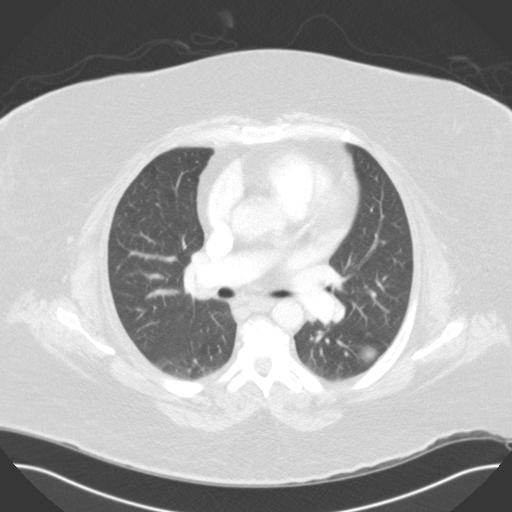
Chest CT, axial plane, 120 kVp, kernel B31f. Slice 81/117 from the bottom of the scan; thickness 3.00 mm; image width 399 mm.
Pulmonary nodule at left=359, top=345, right=376, bottom=361 (box = the union of the readers' outlines on this slice), outlined by two of the four readers; median longest diameter on this slice 13.6 mm (readers' outlines 13.2–13.9 mm). Ratings, median across the readers with their spread, for the whole nodule: texture 5/5 (solid) from both readers; margin 5/5 (circumscribed) from both readers; sphericity 5/5 (round) from both readers; calcification split among the readers: laminated calcification (one), absent (one); internal structure soft tissue, both readers agreeing; subtlety 5/5 from both readers; malignancy likelihood 2.5/5 at the median of two readers, spread 2–3. Scale key (1–5): texture non-solid→solid, margin indistinct→circumscribed, sphericity linear→round, subtlety extremely subtle→obvious, malignancy likelihood highly unlikely→highly suspicious of cancer. Box edges are in pixels from the top-left corner of the image.